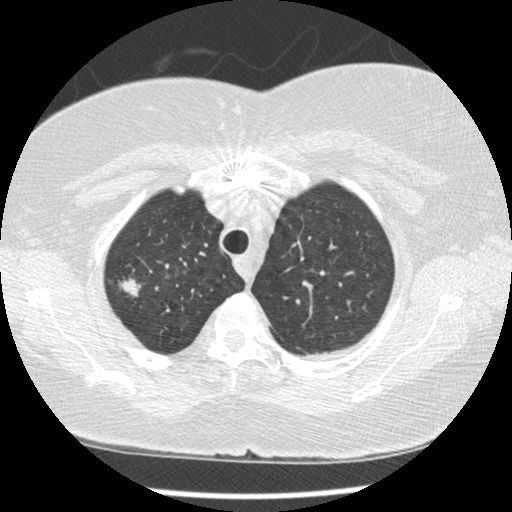
Chest CT, axial plane, 120 kVp, kernel STANDARD. Slice 298/375 from the bottom of the scan; thickness 1.25 mm; image width 320 mm.
Pulmonary nodule at left=116, top=274, right=142, bottom=299 (box = the union of the readers' outlines on this slice), outlined by all four readers; longest diameter on this slice 14.8 mm on average over the four outlines (12.9–18.2 mm). The readers' prevailing ratings and who disagreed, for the whole nodule: most readers (three of four) put texture at 5/5 (solid), others 4/5 (one); margin 4/5 by two of four readers; the rest gave 3/5 (one), 5/5 (circumscribed) (one); sphericity split among the readers: 2/5 (one), 3/5 (ovoid) (one), 4/5 (one), 5/5 (round) (one); calcification absent, all four readers agreeing; internal structure soft tissue, all four readers agreeing; subtlety 5/5 from all four readers; most readers (three of four) put malignancy likelihood at 5/5, others 3/5 (one). Scale key (1–5): texture non-solid→solid, margin indistinct→circumscribed, sphericity linear→round, subtlety extremely subtle→obvious, malignancy likelihood highly unlikely→highly suspicious of cancer. Box edges are in pixels from the top-left corner of the image.